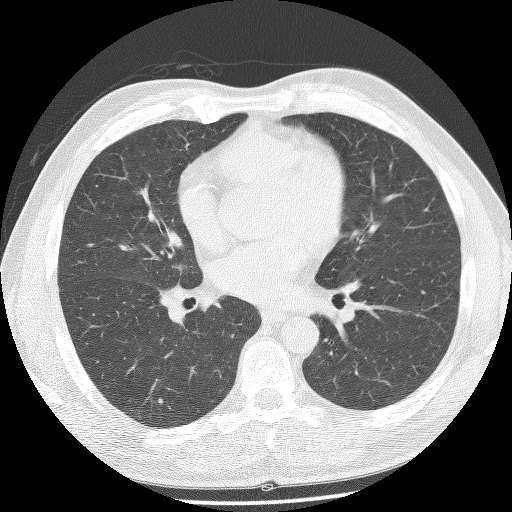
Axial slice 69 of 132 of a chest CT (slice 1 is the lowest), reconstructed with the BONE kernel at 140 kVp; 2.50 mm slice thickness and 360 mm image width.
Pulmonary nodule outlined by one of the four readers; box left=158, top=398, right=163, bottom=403 (that reader's outline on this slice); longest diameter on this slice 4.1 mm. Ratings by that reader, for the whole nodule: texture 5/5 (solid); margin 4/5; sphericity 4/5; calcification absent; internal structure soft tissue; subtlety 4/5; malignancy likelihood 3/5. Scale key (1–5): texture non-solid→solid, margin indistinct→circumscribed, sphericity linear→round, subtlety extremely subtle→obvious, malignancy likelihood highly unlikely→highly suspicious of cancer. Box edges are in pixels from the top-left corner of the image.